Axial chest CT slice 48 of 156 (counted from the lowest slice); tube voltage 120 kVp, convolution kernel STANDARD; slices 2.50 mm thick, image width 330 mm.
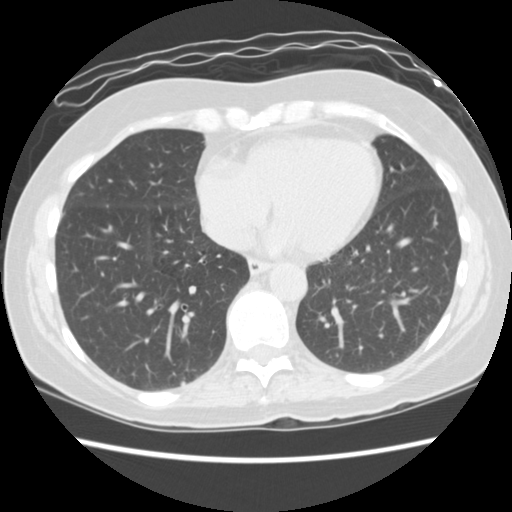
Pulmonary nodule at left=179, top=381, right=185, bottom=386 (box = the union of the readers' outlines on this slice), outlined by two of the four readers; the two outlines give a longest diameter on this slice between 3.2 and 4.3 mm. Ratings across the readers, for the whole nodule: texture 5/5 (solid) from both readers; margin from 4/5 to 5/5 (circumscribed) across the two readers; sphericity 4/5, both readers agreeing; calcification absent from both readers; internal structure soft tissue from both readers; subtlety 4–5/5 (the readers disagree); malignancy likelihood from 2/5 to 3/5 across the two readers. Scale key (1–5): texture non-solid→solid, margin indistinct→circumscribed, sphericity linear→round, subtlety extremely subtle→obvious, malignancy likelihood highly unlikely→highly suspicious of cancer. Box edges are in pixels from the top-left corner of the image.